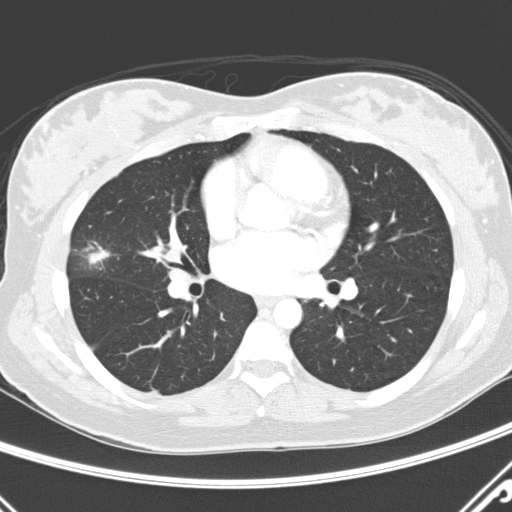
Axial chest CT slice 150 of 290 (counted from the lowest slice); tube voltage 120 kVp, convolution kernel D; slices 2.00 mm thick, image width 332 mm.
Pulmonary nodule outlined by all four readers; box left=87, top=246, right=111, bottom=265 (the union of the readers' outlines on this slice); median longest diameter on this slice 13.5 mm (readers' outlines 12.6–16.4 mm). Ratings, median across the readers with their spread, for the whole nodule: median texture 4/5 (readers ranged 3/5 (part-solid) to 5/5 (solid)); median margin 1.5/5 (readers ranged 1/5 (indistinct) to 3/5); sphericity 3/5 (ovoid) at the median of four readers, spread 2/5 to 4/5; calcification absent, all four readers agreeing; internal structure soft tissue, all four readers agreeing; subtlety 5/5 from all four readers; median malignancy likelihood 4/5 (readers ranged 3–5). Scale key (1–5): texture non-solid→solid, margin indistinct→circumscribed, sphericity linear→round, subtlety extremely subtle→obvious, malignancy likelihood highly unlikely→highly suspicious of cancer. Box edges are in pixels from the top-left corner of the image.